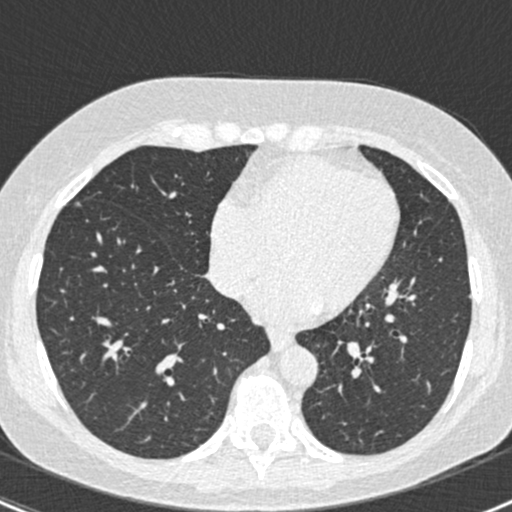
Chest CT, axial plane, 120 kVp, kernel B30f. Slice 189/429 from the bottom of the scan; thickness 0.75 mm; image width 300 mm.
Pulmonary nodule outlined by three of the four readers; box left=74, top=201, right=82, bottom=208 (the union of the readers' outlines on this slice); longest diameter on this slice 4.2 mm on average over the three outlines (3.3–5.2 mm). The readers' prevailing ratings and who disagreed, for the whole nodule: texture 5/5 (solid), all three readers agreeing; margin 4/5 by two of three readers; the rest gave 5/5 (circumscribed) (one); most readers (two of three) put sphericity at 3/5 (ovoid), others 2/5 (one); calcification absent from all three readers; internal structure soft tissue from all three readers; subtlety 5/5 from all three readers; malignancy likelihood 4/5 by two of three readers; the rest gave 2/5 (one). Scale key (1–5): texture non-solid→solid, margin indistinct→circumscribed, sphericity linear→round, subtlety extremely subtle→obvious, malignancy likelihood highly unlikely→highly suspicious of cancer. Box edges are in pixels from the top-left corner of the image.